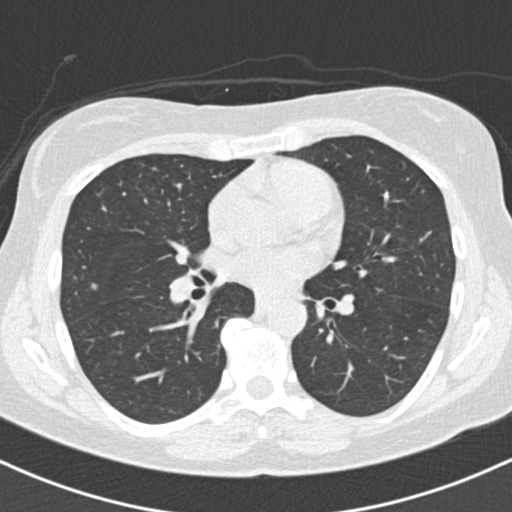
Chest CT, axial plane, 120 kVp, kernel B30f. Slice 99/182 from the bottom of the scan; thickness 2.00 mm; image width 320 mm.
Pulmonary nodule outlined by all four readers; box left=90, top=282, right=98, bottom=290 (the union of the readers' outlines on this slice); median longest diameter on this slice 5.0 mm (readers' outlines 4.2–5.6 mm). Ratings, median across the readers with their spread, for the whole nodule: median texture 4.5/5 (readers ranged 4/5 to 5/5 (solid)); margin 4.5/5 at the median of four readers, spread 3/5 to 5/5 (circumscribed); median sphericity 4.5/5 (readers ranged 4/5 to 5/5 (round)); calcification absent, all four readers agreeing; internal structure soft tissue, all four readers agreeing; median subtlety 3/5 (readers ranged 3–5); median malignancy likelihood 2.5/5 (readers ranged 2–4). Scale key (1–5): texture non-solid→solid, margin indistinct→circumscribed, sphericity linear→round, subtlety extremely subtle→obvious, malignancy likelihood highly unlikely→highly suspicious of cancer. Box edges are in pixels from the top-left corner of the image.